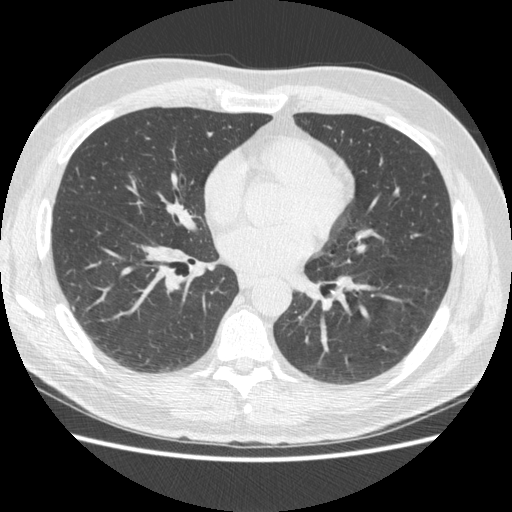
One axial slice (244 of 477, counting up from the lowest) of a chest CT acquired at 120 kVp with the STANDARD kernel; the image is 360 mm wide and the slice is 1.25 mm thick.
Pulmonary nodule, outlined by one of the four readers. Box on this slice left=72, top=307, right=75, bottom=312, that reader's outline on this slice; longest diameter on this slice 3.8 mm. That reader's ratings, for the whole nodule: texture 5/5 (solid); margin 5/5 (circumscribed); sphericity 5/5 (round); calcification absent; internal structure soft tissue; subtlety 3/5; malignancy likelihood 2/5. Scale key (1–5): texture non-solid→solid, margin indistinct→circumscribed, sphericity linear→round, subtlety extremely subtle→obvious, malignancy likelihood highly unlikely→highly suspicious of cancer. Box edges are in pixels from the top-left corner of the image.